Chest CT, axial plane, 120 kVp, kernel STANDARD. Slice 126/258 from the bottom of the scan; thickness 1.25 mm; image width 440 mm.
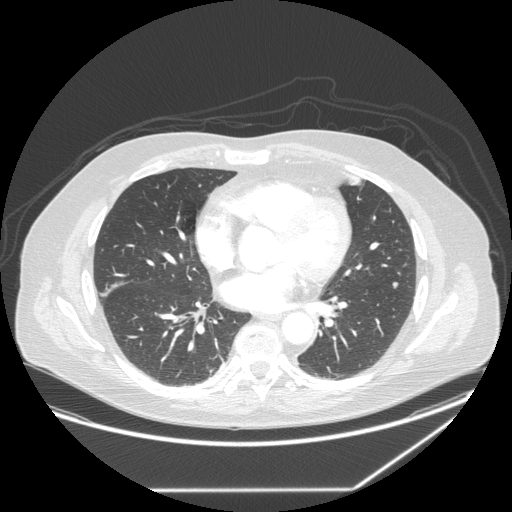
Two pulmonary nodules are outlined on this slice; from the image's left to its right: (1) Pulmonary nodule at left=207, top=364, right=211, bottom=369 (box = the one reader's outline on this slice), outlined by all four readers, one of them on this slice; longest diameter on this slice 5.0 mm. Ratings, median across the readers with their spread, for the whole nodule: texture 5/5 (solid), all four readers agreeing; margin 4.5/5 at the median of four readers, spread 4/5 to 5/5 (circumscribed); sphericity 4.5/5 at the median of four readers, spread 4/5 to 5/5 (round); calcification absent, all four readers agreeing; internal structure soft tissue from all four readers; median subtlety 4/5 (readers ranged 3–5); median malignancy likelihood 3/5 (readers ranged 2–4). (2) Pulmonary nodule at left=391, top=281, right=399, bottom=289 (box = the union of the readers' outlines on this slice), outlined by all four readers; the four outlines give a longest diameter on this slice between 6.2 and 7.4 mm. The readers' ratings, as ranges where they differ, for the whole nodule: texture 5/5 (solid), all four readers agreeing; margin 5/5 (circumscribed) from all four readers; sphericity from 4/5 to 5/5 (round) across the four readers; calcification absent, all four readers agreeing; internal structure soft tissue, all four readers agreeing; subtlety from 3/5 to 5/5 across the four readers; malignancy likelihood from 2/5 to 3/5 across the four readers. Scale key (1–5): texture non-solid→solid, margin indistinct→circumscribed, sphericity linear→round, subtlety extremely subtle→obvious, malignancy likelihood highly unlikely→highly suspicious of cancer. Box edges are in pixels from the top-left corner of the image.